Chest CT, axial plane, 135 kVp, kernel FC01. Slice 84/116 from the bottom of the scan; thickness 3.00 mm; image width 354 mm.
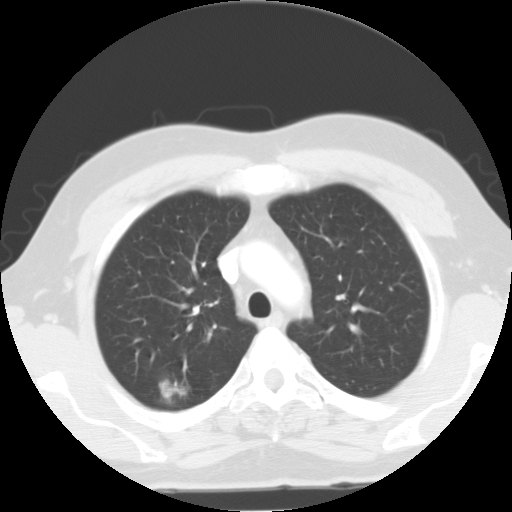
Pulmonary nodule outlined by all four readers; box left=158, top=379, right=189, bottom=405 (the union of the readers' outlines on this slice); longest diameter on this slice 20.1–23.3 mm across the four outlines. Ratings across the readers, for the whole nodule: texture from 3/5 (part-solid) to 5/5 (solid) across the four readers; margin from 1/5 (indistinct) to 2/5 across the four readers; sphericity from 2/5 to 3/5 (ovoid) across the four readers; calcification absent from all four readers; internal structure soft tissue, all four readers agreeing; subtlety 4–5/5 (the readers disagree); malignancy likelihood from 2/5 to 5/5 across the four readers. Scale key (1–5): texture non-solid→solid, margin indistinct→circumscribed, sphericity linear→round, subtlety extremely subtle→obvious, malignancy likelihood highly unlikely→highly suspicious of cancer. Box edges are in pixels from the top-left corner of the image.